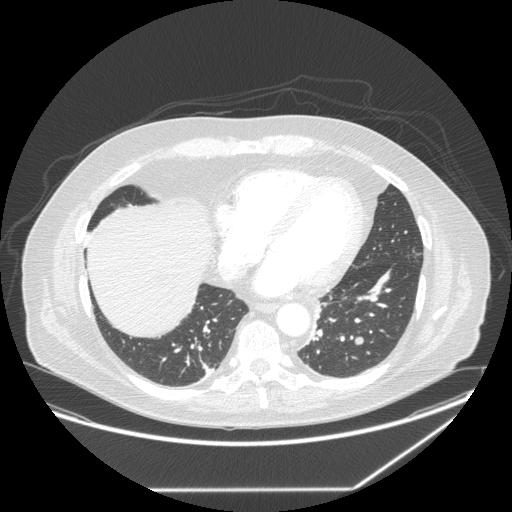
Axial chest CT slice 100 of 258 (counted from the lowest slice); 1.25 mm thick, image width 440 mm. Pulmonary nodule, outlined by all four readers. Box on this slice left=354, top=336, right=364, bottom=345, the union of the readers' outlines on this slice; the four outlines give a longest diameter on this slice between 7.4 and 9.8 mm. Ratings across the readers, for the whole nodule: texture 5/5 (solid), all four readers agreeing; margin from 4/5 to 5/5 (circumscribed) across the four readers; sphericity from 4/5 to 5/5 (round) across the four readers; calcification absent, all four readers agreeing; internal structure soft tissue from all four readers; subtlety from 3/5 to 4/5 across the four readers; malignancy likelihood rated between 2 and 4 out of 5 by the four readers. Scale key (1–5): texture non-solid→solid, margin indistinct→circumscribed, sphericity linear→round, subtlety extremely subtle→obvious, malignancy likelihood highly unlikely→highly suspicious of cancer. Box edges are in pixels from the top-left corner of the image.
Tube voltage 120 kVp; convolution kernel STANDARD.